Axial chest CT slice 105 of 231 (counted from the lowest slice); tube voltage 120 kVp, convolution kernel BONE; slices 1.25 mm thick, image width 360 mm.
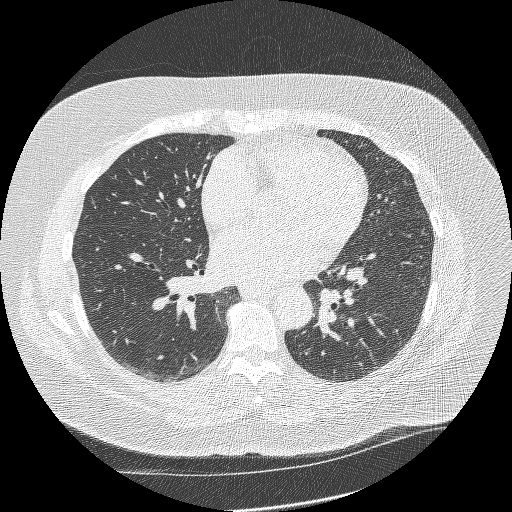
The readers outlined no nodule of 3 mm or more on this slice.